One axial slice (186 of 315, counting up from the lowest) of a chest CT acquired at 120 kVp with the B kernel; the image is 425 mm wide and the slice is 2.00 mm thick.
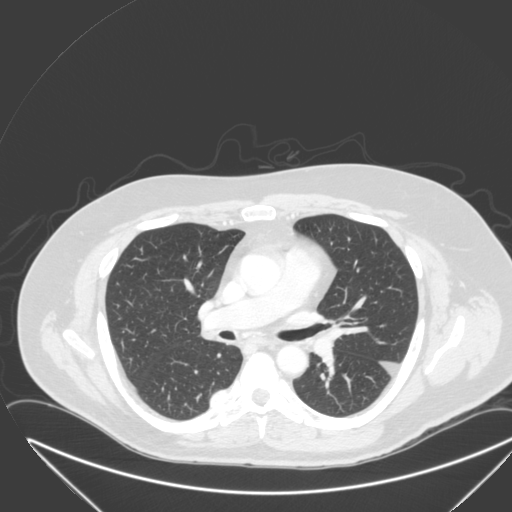
Pulmonary nodule, outlined by one of the four readers. Box on this slice left=211, top=391, right=224, bottom=405, that reader's outline on this slice; longest diameter on this slice 15.9 mm. That reader's ratings, for the whole nodule: texture 5/5 (solid); margin 4/5; sphericity 2/5; calcification absent; internal structure soft tissue; subtlety 5/5; malignancy likelihood 4/5. Scale key (1–5): texture non-solid→solid, margin indistinct→circumscribed, sphericity linear→round, subtlety extremely subtle→obvious, malignancy likelihood highly unlikely→highly suspicious of cancer. Box edges are in pixels from the top-left corner of the image.